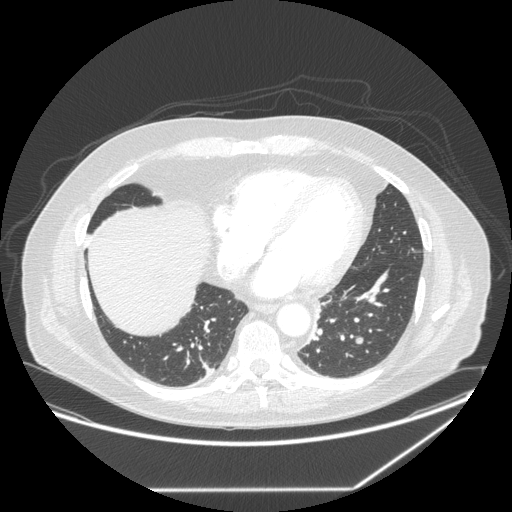
Axial chest CT slice 101 of 258 (counted from the lowest slice); 1.25 mm thick, image width 440 mm. Pulmonary nodule at left=354, top=336, right=364, bottom=344 (box = the union of the readers' outlines on this slice), outlined by all four readers; median longest diameter on this slice 8.5 mm (readers' outlines 6.5–9.8 mm). Ratings, median across the readers with their spread, for the whole nodule: texture 5/5 (solid) from all four readers; margin 4.5/5 at the median of four readers, spread 4/5 to 5/5 (circumscribed); sphericity 5/5 (round) at the median of four readers, spread 4/5 to 5/5 (round); calcification absent, all four readers agreeing; internal structure soft tissue from all four readers; median subtlety 4/5 (readers ranged 3–4); median malignancy likelihood 3.5/5 (readers ranged 2–4). Scale key (1–5): texture non-solid→solid, margin indistinct→circumscribed, sphericity linear→round, subtlety extremely subtle→obvious, malignancy likelihood highly unlikely→highly suspicious of cancer. Box edges are in pixels from the top-left corner of the image.
Acquired at 120 kVp and reconstructed with the STANDARD kernel.